Axial slice 43 of 119 of a chest CT (slice 1 is the lowest), reconstructed with the STANDARD kernel at 120 kVp; 2.50 mm slice thickness and 360 mm image width.
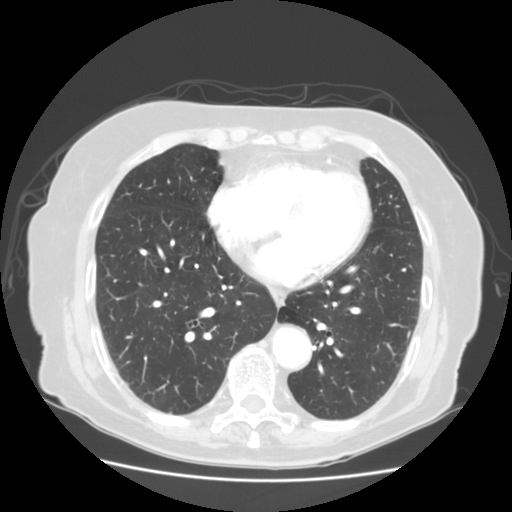
This slice carries no reader outline of a nodule 3 mm or larger.